Chest CT, axial plane, 120 kVp, kernel D. Slice 183/260 from the bottom of the scan; thickness 2.00 mm; image width 299 mm.
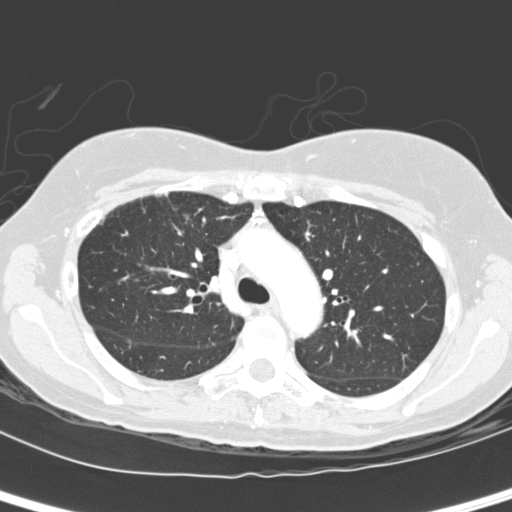
Pulmonary nodule, outlined by three of the four readers, one of them on this slice. Box on this slice left=184, top=214, right=188, bottom=219, the one reader's outline on this slice; longest diameter on this slice 3.7 mm. Ratings, median across the readers with their spread, for the whole nodule: texture 5/5 (solid) at the median of three readers, spread 4/5 to 5/5 (solid); margin 3/5 at the median of three readers, spread 3/5 to 5/5 (circumscribed); sphericity 4/5 at the median of three readers, spread 3/5 (ovoid) to 4/5; calcification absent from all three readers; internal structure soft tissue, all three readers agreeing; median subtlety 2/5 (readers ranged 2–3); median malignancy likelihood 3/5 (readers ranged 1–4). Scale key (1–5): texture non-solid→solid, margin indistinct→circumscribed, sphericity linear→round, subtlety extremely subtle→obvious, malignancy likelihood highly unlikely→highly suspicious of cancer. Box edges are in pixels from the top-left corner of the image.